Axial chest CT slice 178 of 484 (counted from the lowest slice); tube voltage 120 kVp, convolution kernel STANDARD; slices 1.25 mm thick, image width 300 mm.
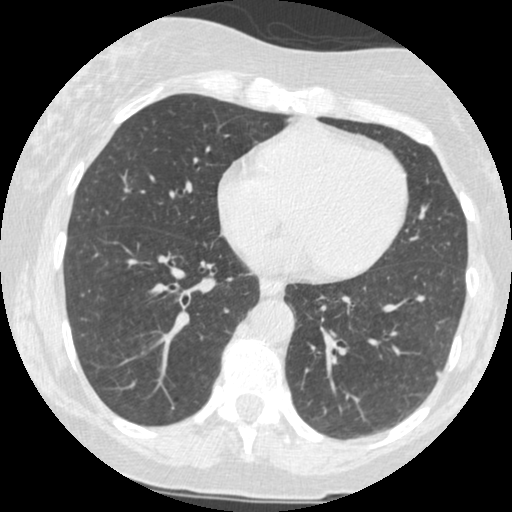
Pulmonary nodule at left=436, top=371, right=440, bottom=377 (box = the union of the readers' outlines on this slice), outlined by three of the four readers; the three outlines give a longest diameter on this slice between 2.9 and 3.9 mm. The readers' ratings, as ranges where they differ, for the whole nodule: texture 5/5 (solid) from all three readers; margin from 4/5 to 5/5 (circumscribed) across the three readers; sphericity from 3/5 (ovoid) to 4/5 across the three readers; calcification absent, all three readers agreeing; internal structure soft tissue from all three readers; subtlety 3–4/5 (the readers disagree); malignancy likelihood rated between 1 and 3 out of 5 by the three readers. Scale key (1–5): texture non-solid→solid, margin indistinct→circumscribed, sphericity linear→round, subtlety extremely subtle→obvious, malignancy likelihood highly unlikely→highly suspicious of cancer. Box edges are in pixels from the top-left corner of the image.